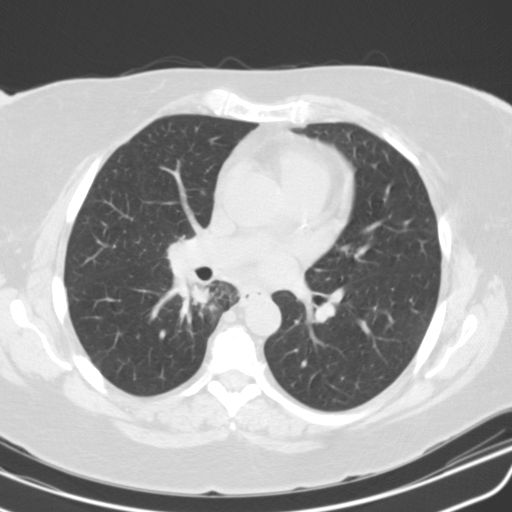
One axial slice (71 of 115, counting up from the lowest) of a chest CT acquired at 130 kVp with the B31s kernel; the image is 334 mm wide and the slice is 3.00 mm thick.
Pulmonary nodule, outlined by three of the four readers. Box on this slice left=187, top=280, right=210, bottom=306, the union of the readers' outlines on this slice; median longest diameter on this slice 15.3 mm (readers' outlines 13.4–21.2 mm). Ratings, median across the readers with their spread, for the whole nodule: median texture 5/5 (solid) (readers ranged 4/5 to 5/5 (solid)); median margin 3/5 (readers ranged 2/5 to 4/5); median sphericity 3/5 (ovoid) (readers ranged 2/5 to 5/5 (round)); calcification absent, all three readers agreeing; internal structure soft tissue from all three readers; median subtlety 5/5 (readers ranged 4–5); malignancy likelihood 4/5, all three readers agreeing. Scale key (1–5): texture non-solid→solid, margin indistinct→circumscribed, sphericity linear→round, subtlety extremely subtle→obvious, malignancy likelihood highly unlikely→highly suspicious of cancer. Box edges are in pixels from the top-left corner of the image.